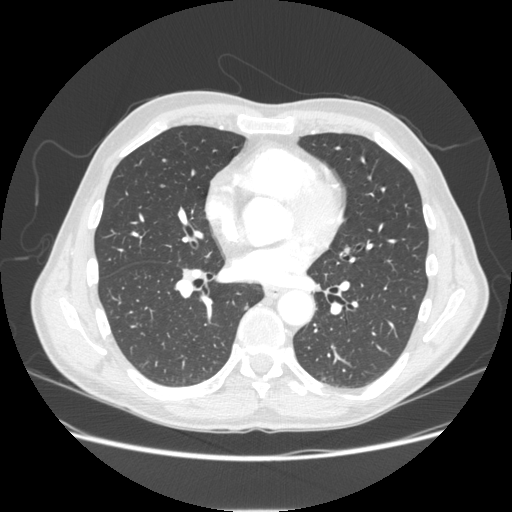
Axial chest CT slice 115 of 253 (counted from the lowest slice); 1.25 mm thick, image width 380 mm. Two pulmonary nodules on this slice, listed from the image's left to its right. (1) Pulmonary nodule at left=160, top=184, right=165, bottom=188 (box = the union of the readers' outlines on this slice), outlined by two of the four readers; longest diameter on this slice 3.3–4.3 mm across the two outlines. The readers' ratings, as ranges where they differ, for the whole nodule: texture 5/5 (solid), both readers agreeing; margin from 4/5 to 5/5 (circumscribed) across the two readers; sphericity from 2/5 to 5/5 (round) across the two readers; calcification absent from both readers; internal structure soft tissue, both readers agreeing; subtlety 2/5 from both readers; malignancy likelihood rated between 2 and 3 out of 5 by the two readers. (2) Pulmonary nodule, outlined by three of the four readers. Box on this slice left=243, top=305, right=249, bottom=310, the union of the readers' outlines on this slice; longest diameter on this slice 3.7–5.4 mm across the three outlines. The readers' ratings, as ranges where they differ, for the whole nodule: texture 5/5 (solid) from all three readers; margin 5/5 (circumscribed) from all three readers; sphericity from 3/5 (ovoid) to 5/5 (round) across the three readers; calcification absent, all three readers agreeing; internal structure soft tissue, all three readers agreeing; subtlety 3/5, all three readers agreeing; malignancy likelihood rated between 2 and 3 out of 5 by the three readers. Scale key (1–5): texture non-solid→solid, margin indistinct→circumscribed, sphericity linear→round, subtlety extremely subtle→obvious, malignancy likelihood highly unlikely→highly suspicious of cancer. Box edges are in pixels from the top-left corner of the image.
Scan settings: 120 kVp, STANDARD reconstruction kernel.